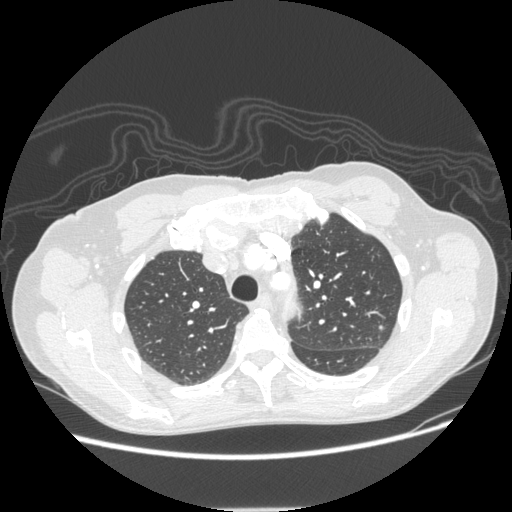
One axial slice (168 of 232, counting up from the lowest) of a chest CT acquired at 120 kVp with the STANDARD kernel; the image is 380 mm wide and the slice is 1.25 mm thick.
Pulmonary nodule outlined by three of the four readers; box left=378, top=324, right=384, bottom=331 (the union of the readers' outlines on this slice); median longest diameter on this slice 5.0 mm (readers' outlines 4.3–5.7 mm). Median ratings and the readers' spread, for the whole nodule: texture 5/5 (solid) at the median of three readers, spread 4/5 to 5/5 (solid); margin 4/5 at the median of three readers, spread 4/5 to 5/5 (circumscribed); median sphericity 5/5 (round) (readers ranged 4/5 to 5/5 (round)); calcification absent, all three readers agreeing; internal structure soft tissue, all three readers agreeing; median subtlety 3/5 (readers ranged 2–4); malignancy likelihood 3/5 from all three readers. Scale key (1–5): texture non-solid→solid, margin indistinct→circumscribed, sphericity linear→round, subtlety extremely subtle→obvious, malignancy likelihood highly unlikely→highly suspicious of cancer. Box edges are in pixels from the top-left corner of the image.